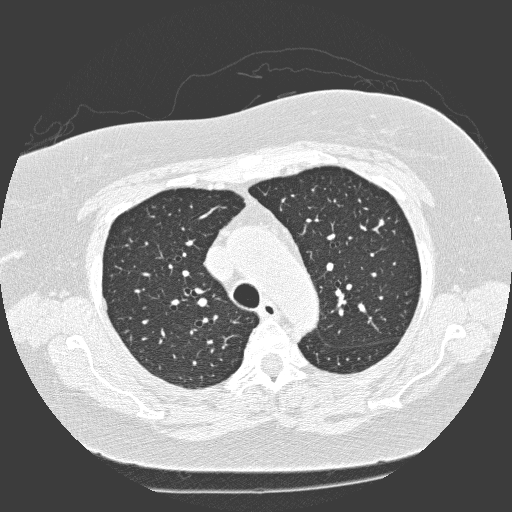
Slice 231/300 of a chest CT, counting up from the lowest; image width 335 mm, slice thickness 1.00 mm. Pulmonary nodule outlined by all four readers; box left=378, top=219, right=385, bottom=227 (the union of the readers' outlines on this slice); median longest diameter on this slice 4.7 mm (readers' outlines 3.5–5.6 mm). Ratings, median across the readers with their spread, for the whole nodule: texture 5/5 (solid), all four readers agreeing; median margin 5/5 (circumscribed) (readers ranged 4/5 to 5/5 (circumscribed)); median sphericity 4.5/5 (readers ranged 4/5 to 5/5 (round)); calcification: absent (three), solid calcification (one); internal structure soft tissue from all four readers; median subtlety 4/5 (readers ranged 2–5); malignancy likelihood 2/5 at the median of four readers, spread 1–3. Scale key (1–5): texture non-solid→solid, margin indistinct→circumscribed, sphericity linear→round, subtlety extremely subtle→obvious, malignancy likelihood highly unlikely→highly suspicious of cancer. Box edges are in pixels from the top-left corner of the image.
Tube voltage 120 kVp; convolution kernel D.